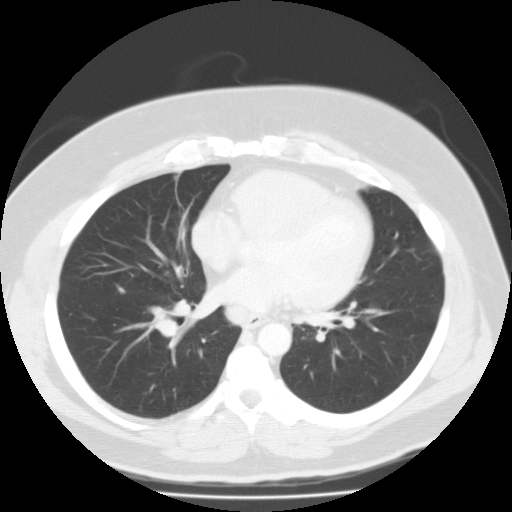
Axial slice 65 of 126 of a chest CT (slice 1 is the lowest), reconstructed with the FC01 kernel at 135 kVp; 3.00 mm slice thickness and 381 mm image width.
Pulmonary nodule at left=115, top=284, right=126, bottom=294 (box = the union of the readers' outlines on this slice), outlined by three of the four readers; median longest diameter on this slice 9.0 mm (readers' outlines 7.9–10.0 mm). Median ratings and the readers' spread, for the whole nodule: median texture 5/5 (solid) (readers ranged 3/5 (part-solid) to 5/5 (solid)); median margin 3/5 (readers ranged 2/5 to 5/5 (circumscribed)); median sphericity 3/5 (ovoid) (readers ranged 1/5 (linear) to 5/5 (round)); calcification absent, all three readers agreeing; internal structure soft tissue from all three readers; subtlety 3/5 from all three readers; malignancy likelihood 2/5 at the median of three readers, spread 1–2. Scale key (1–5): texture non-solid→solid, margin indistinct→circumscribed, sphericity linear→round, subtlety extremely subtle→obvious, malignancy likelihood highly unlikely→highly suspicious of cancer. Box edges are in pixels from the top-left corner of the image.